Axial chest CT slice 139 of 330 (counted from the lowest slice); tube voltage 120 kVp, convolution kernel B45f; slices 1.00 mm thick, image width 390 mm.
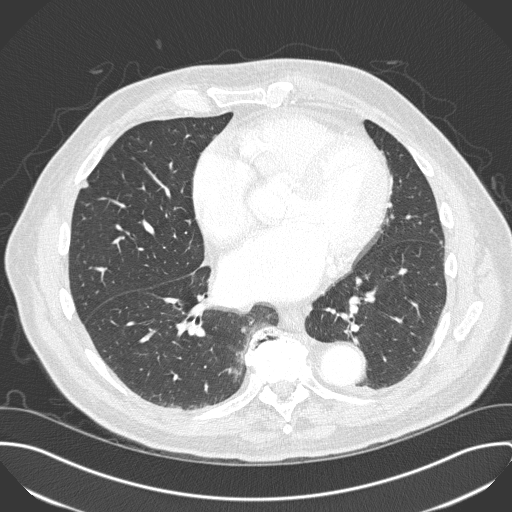
Pulmonary nodule, outlined by two of the four readers. Box on this slice left=81, top=180, right=89, bottom=188, the union of the readers' outlines on this slice; median longest diameter on this slice 6.9 mm (readers' outlines 6.1–7.6 mm). Ratings, median across the readers with their spread, for the whole nodule: texture 5/5 (solid) from both readers; median margin 4.5/5 (readers ranged 4/5 to 5/5 (circumscribed)); median sphericity 3.5/5 (readers ranged 3/5 (ovoid) to 4/5); calcification absent from both readers; internal structure soft tissue, both readers agreeing; median subtlety 3.5/5 (readers ranged 3–4); median malignancy likelihood 2.5/5 (readers ranged 2–3). Scale key (1–5): texture non-solid→solid, margin indistinct→circumscribed, sphericity linear→round, subtlety extremely subtle→obvious, malignancy likelihood highly unlikely→highly suspicious of cancer. Box edges are in pixels from the top-left corner of the image.